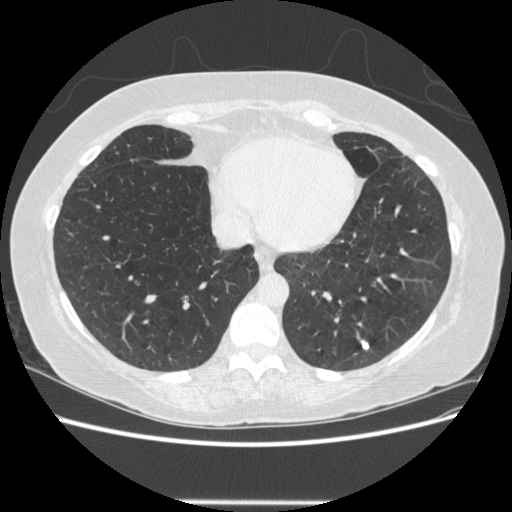
Axial chest CT slice 172 of 513 (counted from the lowest slice); 1.25 mm thick, image width 360 mm. Pulmonary nodule, outlined by all four readers. Box on this slice left=360, top=340, right=370, bottom=350, the union of the readers' outlines on this slice; longest diameter on this slice 7.6 mm on average over the four outlines (7.2–8.0 mm). Ratings, by the readers' most common answer with dissent counted, for the whole nodule: texture 5/5 (solid) from all four readers; margin 5/5 (circumscribed) by two of four readers; the rest gave 1/5 (indistinct) (one), 4/5 (one); most readers (three of four) put sphericity at 5/5 (round), others 3/5 (ovoid) (one); calcification solid calcification by three of four readers, absent (one); internal structure soft tissue, all four readers agreeing; most readers (three of four) put subtlety at 5/5, others 4/5 (one); malignancy likelihood 1/5 by three of four readers; the rest gave 4/5 (one). Scale key (1–5): texture non-solid→solid, margin indistinct→circumscribed, sphericity linear→round, subtlety extremely subtle→obvious, malignancy likelihood highly unlikely→highly suspicious of cancer. Box edges are in pixels from the top-left corner of the image.
Tube voltage 120 kVp; convolution kernel STANDARD.